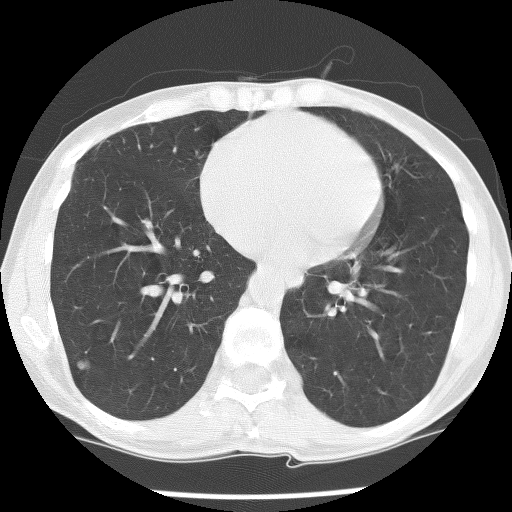
Axial chest CT slice 55 of 135 (counted from the lowest slice); 2.50 mm thick, image width 285 mm. Pulmonary nodule, outlined by three of the four readers. Box on this slice left=75, top=358, right=90, bottom=370, the union of the readers' outlines on this slice; median longest diameter on this slice 7.6 mm (readers' outlines 7.2–8.3 mm). Ratings, median across the readers with their spread, for the whole nodule: texture 5/5 (solid) at the median of three readers, spread 3/5 (part-solid) to 5/5 (solid); median margin 5/5 (circumscribed) (readers ranged 3/5 to 5/5 (circumscribed)); median sphericity 3/5 (ovoid) (readers ranged 3/5 (ovoid) to 4/5); calcification absent from all three readers; internal structure soft tissue from all three readers; subtlety 5/5 at the median of three readers, spread 4–5; malignancy likelihood 4/5 at the median of three readers, spread 3–5. Scale key (1–5): texture non-solid→solid, margin indistinct→circumscribed, sphericity linear→round, subtlety extremely subtle→obvious, malignancy likelihood highly unlikely→highly suspicious of cancer. Box edges are in pixels from the top-left corner of the image.
Scan settings: 140 kVp, BONE reconstruction kernel.